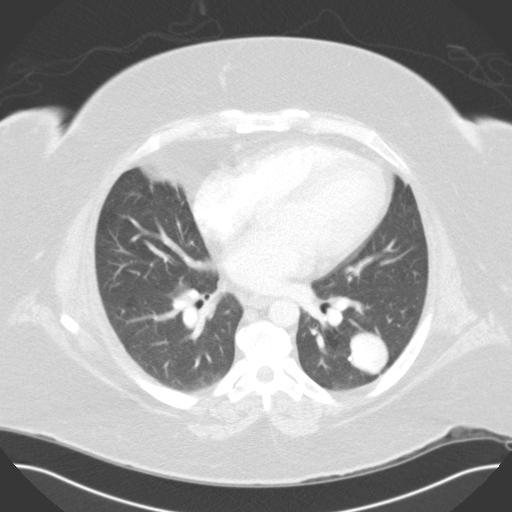
One axial slice (72 of 117, counting up from the lowest) of a chest CT acquired at 120 kVp with the B31f kernel; the image is 399 mm wide and the slice is 3.00 mm thick.
Pulmonary nodule, outlined by two of the four readers. Box on this slice left=349, top=332, right=388, bottom=376, the union of the readers' outlines on this slice; the two outlines give a longest diameter on this slice between 36.1 and 37.6 mm. The readers' ratings, as ranges where they differ, for the whole nodule: texture 5/5 (solid), both readers agreeing; margin 5/5 (circumscribed), both readers agreeing; sphericity 5/5 (round) from both readers; calcification split among the readers: laminated calcification (one), absent (one); internal structure soft tissue, both readers agreeing; subtlety 5/5, both readers agreeing; malignancy likelihood rated between 2 and 3 out of 5 by the two readers. Scale key (1–5): texture non-solid→solid, margin indistinct→circumscribed, sphericity linear→round, subtlety extremely subtle→obvious, malignancy likelihood highly unlikely→highly suspicious of cancer. Box edges are in pixels from the top-left corner of the image.